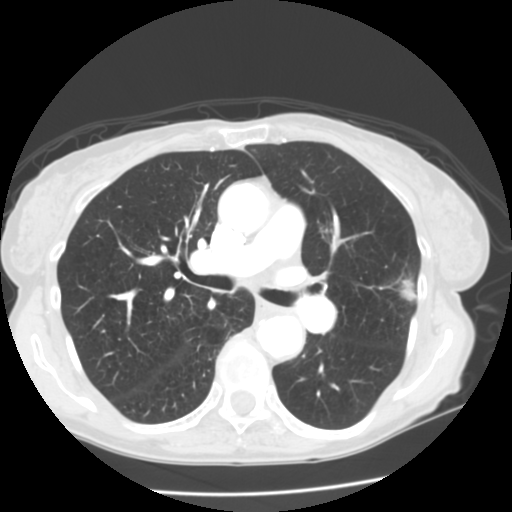
Chest CT, axial plane, 120 kVp, kernel STANDARD. Slice 85/141 from the bottom of the scan; thickness 2.50 mm; image width 320 mm.
Pulmonary nodule at left=398, top=274, right=417, bottom=301 (box = the union of the readers' outlines on this slice), outlined by all four readers; longest diameter on this slice 14.2–18.0 mm across the four outlines. The readers' ratings, as ranges where they differ, for the whole nodule: texture from 4/5 to 5/5 (solid) across the four readers; margin from 3/5 to 5/5 (circumscribed) across the four readers; sphericity from 3/5 (ovoid) to 5/5 (round) across the four readers; calcification absent, all four readers agreeing; internal structure soft tissue, all four readers agreeing; subtlety 5/5, all four readers agreeing; malignancy likelihood from 3/5 to 5/5 across the four readers. Scale key (1–5): texture non-solid→solid, margin indistinct→circumscribed, sphericity linear→round, subtlety extremely subtle→obvious, malignancy likelihood highly unlikely→highly suspicious of cancer. Box edges are in pixels from the top-left corner of the image.